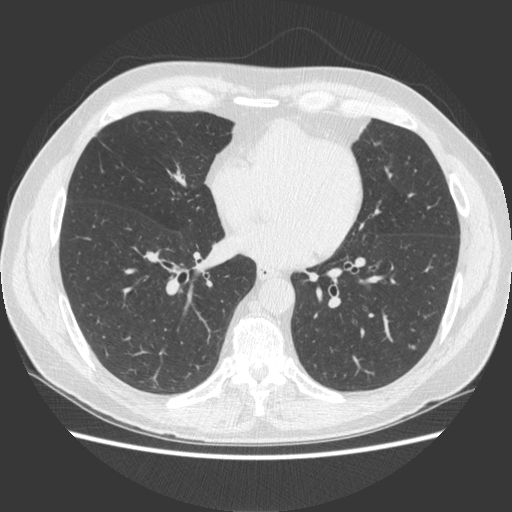
Axial slice 205 of 500 of a chest CT (slice 1 is the lowest), reconstructed with the STANDARD kernel at 120 kVp; 1.25 mm slice thickness and 360 mm image width.
Pulmonary nodule outlined by three of the four readers; box left=408, top=344, right=416, bottom=350 (the union of the readers' outlines on this slice); the three outlines give a longest diameter on this slice between 2.9 and 6.0 mm. The readers' ratings, as ranges where they differ, for the whole nodule: texture from 4/5 to 5/5 (solid) across the three readers; margin from 4/5 to 5/5 (circumscribed) across the three readers; sphericity from 3/5 (ovoid) to 5/5 (round) across the three readers; calcification absent from all three readers; internal structure soft tissue from all three readers; subtlety 4–5/5 (the readers disagree); malignancy likelihood rated between 2 and 4 out of 5 by the three readers. Scale key (1–5): texture non-solid→solid, margin indistinct→circumscribed, sphericity linear→round, subtlety extremely subtle→obvious, malignancy likelihood highly unlikely→highly suspicious of cancer. Box edges are in pixels from the top-left corner of the image.